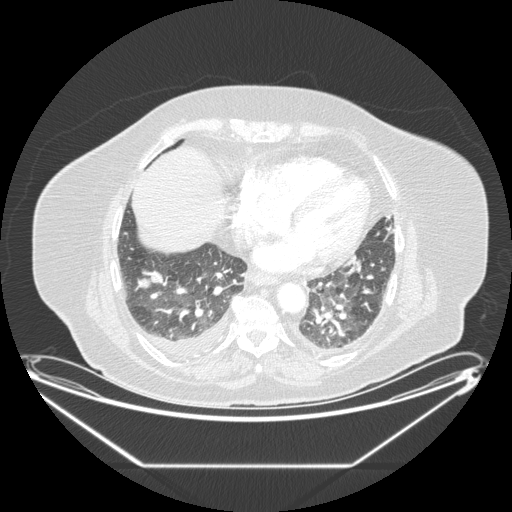
Axial chest CT slice 62 of 206 (counted from the lowest slice); tube voltage 120 kVp, convolution kernel STANDARD; slices 1.25 mm thick, image width 460 mm.
Pulmonary nodule at left=134, top=270, right=169, bottom=292 (box = the union of the readers' outlines on this slice), outlined by all four readers; longest diameter on this slice 25.8 mm on average over the four outlines (20.7–34.2 mm). The readers' prevailing ratings and who disagreed, for the whole nodule: most readers (three of four) put texture at 5/5 (solid), others 4/5 (one); margin 4/5, all four readers agreeing; sphericity 3/5 (ovoid) by three of four readers; the rest gave 5/5 (round) (one); calcification absent, all four readers agreeing; internal structure soft tissue, all four readers agreeing; subtlety 5/5 by three of four readers; the rest gave 4/5 (one); malignancy likelihood 5/5 by two of four readers; the rest gave 3/5 (one), 4/5 (one). Scale key (1–5): texture non-solid→solid, margin indistinct→circumscribed, sphericity linear→round, subtlety extremely subtle→obvious, malignancy likelihood highly unlikely→highly suspicious of cancer. Box edges are in pixels from the top-left corner of the image.